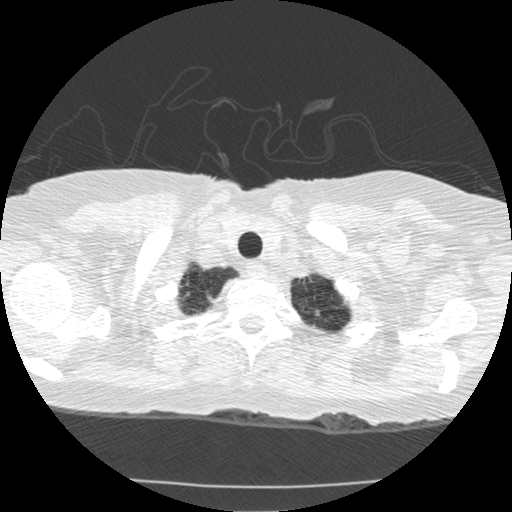
This is axial slice 480 of 519 (slice 1 is the lowest) of a chest CT; the image is 330 mm wide and the slice is 1.25 mm thick. Pulmonary nodule at left=313, top=309, right=320, bottom=317 (box = the union of the readers' outlines on this slice), outlined by two of the four readers; longest diameter on this slice 3.6–5.3 mm across the two outlines. Ratings across the readers, for the whole nodule: texture 5/5 (solid), both readers agreeing; margin from 4/5 to 5/5 (circumscribed) across the two readers; sphericity 4/5 from both readers; calcification absent from both readers; internal structure soft tissue, both readers agreeing; subtlety 5/5 from both readers; malignancy likelihood rated between 2 and 3 out of 5 by the two readers. Scale key (1–5): texture non-solid→solid, margin indistinct→circumscribed, sphericity linear→round, subtlety extremely subtle→obvious, malignancy likelihood highly unlikely→highly suspicious of cancer. Box edges are in pixels from the top-left corner of the image.
Acquired at 120 kVp and reconstructed with the STANDARD kernel.